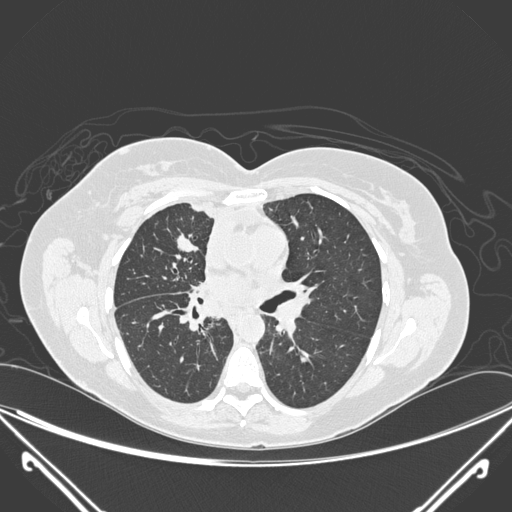
Axial slice 156 of 275 of a chest CT (slice 1 is the lowest), reconstructed with the D kernel at 120 kVp; 1.00 mm slice thickness and 400 mm image width.
Pulmonary nodule outlined by all four readers; box left=176, top=233, right=199, bottom=253 (the union of the readers' outlines on this slice); longest diameter on this slice 15.8–19.7 mm across the four outlines. The readers' ratings, as ranges where they differ, for the whole nodule: texture 5/5 (solid) from all four readers; margin from 3/5 to 5/5 (circumscribed) across the four readers; sphericity from 2/5 to 5/5 (round) across the four readers; calcification: absent (three), central calcification (one); internal structure soft tissue, all four readers agreeing; subtlety 5/5 from all four readers; malignancy likelihood from 1/5 to 5/5 across the four readers. Scale key (1–5): texture non-solid→solid, margin indistinct→circumscribed, sphericity linear→round, subtlety extremely subtle→obvious, malignancy likelihood highly unlikely→highly suspicious of cancer. Box edges are in pixels from the top-left corner of the image.